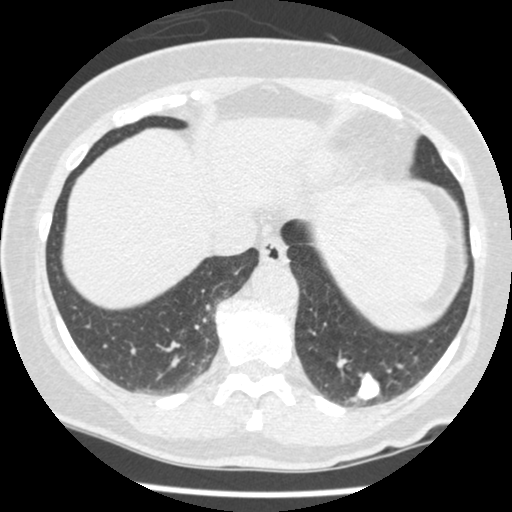
Axial chest CT slice 121 of 465 (counted from the lowest slice); tube voltage 120 kVp, convolution kernel STANDARD; slices 1.25 mm thick, image width 300 mm.
Pulmonary nodule, outlined by all four readers. Box on this slice left=355, top=372, right=381, bottom=401, the union of the readers' outlines on this slice; longest diameter on this slice 16.4 mm on average over the four outlines (15.3–17.5 mm). Ratings, by the readers' most common answer with dissent counted, for the whole nodule: texture 5/5 (solid) from all four readers; margin 4/5 by two of four readers; the rest gave 3/5 (one), 5/5 (circumscribed) (one); most readers (three of four) put sphericity at 4/5, others 3/5 (ovoid) (one); calcification absent by two of four readers, solid calcification (one), central calcification (one); internal structure soft tissue from all four readers; subtlety 5/5, all four readers agreeing; malignancy likelihood 1/5 by two of four readers; the rest gave 4/5 (one), 5/5 (one). Scale key (1–5): texture non-solid→solid, margin indistinct→circumscribed, sphericity linear→round, subtlety extremely subtle→obvious, malignancy likelihood highly unlikely→highly suspicious of cancer. Box edges are in pixels from the top-left corner of the image.